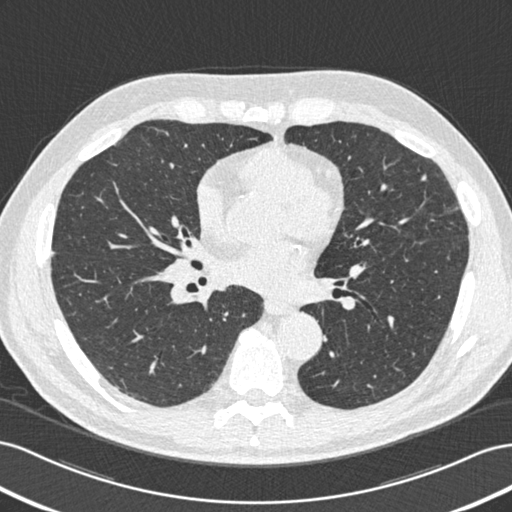
One axial slice (258 of 506, counting up from the lowest) of a chest CT acquired at 120 kVp with the B30f kernel; the image is 358 mm wide and the slice is 0.75 mm thick.
Pulmonary nodule, outlined by one of the four readers. Box on this slice left=421, top=175, right=427, bottom=181, that reader's outline on this slice; longest diameter on this slice 5.0 mm. That reader's ratings, for the whole nodule: texture 5/5 (solid); margin 3/5; sphericity 3/5 (ovoid); calcification absent; internal structure soft tissue; subtlety 2/5; malignancy likelihood 2/5. Scale key (1–5): texture non-solid→solid, margin indistinct→circumscribed, sphericity linear→round, subtlety extremely subtle→obvious, malignancy likelihood highly unlikely→highly suspicious of cancer. Box edges are in pixels from the top-left corner of the image.